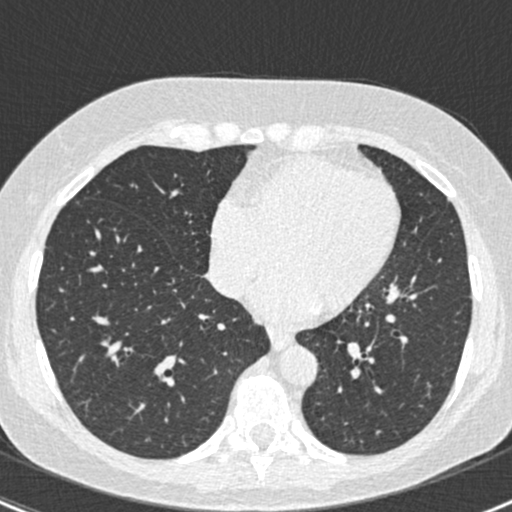
Chest CT, axial plane, 120 kVp, kernel B30f. Slice 188/429 from the bottom of the scan; thickness 0.75 mm; image width 300 mm.
Pulmonary nodule at left=76, top=201, right=79, bottom=204 (box = the union of the readers' outlines on this slice), outlined by three of the four readers, two of them on this slice; median longest diameter on this slice 1.7 mm (readers' outlines 0.8–2.5 mm). Ratings, median across the readers with their spread, for the whole nodule: texture 5/5 (solid), all three readers agreeing; margin 4/5 at the median of three readers, spread 4/5 to 5/5 (circumscribed); median sphericity 3/5 (ovoid) (readers ranged 2/5 to 3/5 (ovoid)); calcification absent from all three readers; internal structure soft tissue from all three readers; subtlety 5/5 from all three readers; malignancy likelihood 4/5 at the median of three readers, spread 2–4. Scale key (1–5): texture non-solid→solid, margin indistinct→circumscribed, sphericity linear→round, subtlety extremely subtle→obvious, malignancy likelihood highly unlikely→highly suspicious of cancer. Box edges are in pixels from the top-left corner of the image.